Axial chest CT slice 100 of 225 (counted from the lowest slice); tube voltage 120 kVp, convolution kernel B30f; slices 2.00 mm thick, image width 330 mm.
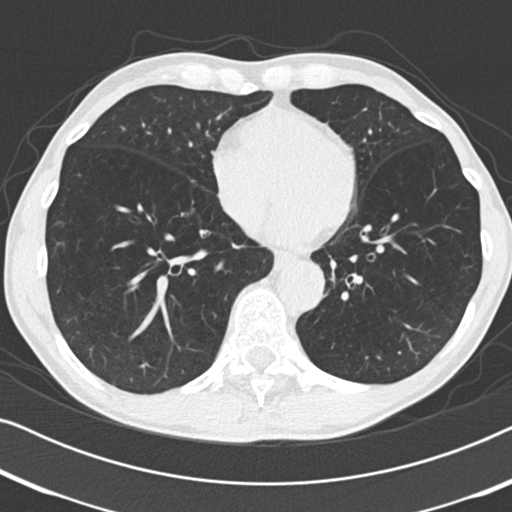
The readers outlined no nodule of 3 mm or more on this slice.